Chest CT, axial plane, 120 kVp, kernel STANDARD. Slice 109/133 from the bottom of the scan; thickness 2.50 mm; image width 440 mm.
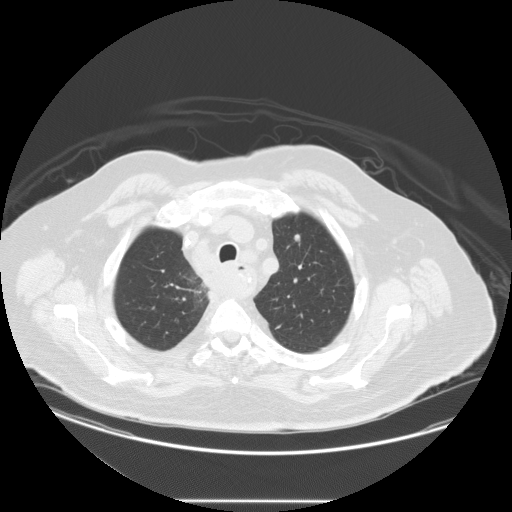
Pulmonary nodule, outlined by three of the four readers. Box on this slice left=293, top=233, right=301, bottom=243, the union of the readers' outlines on this slice; longest diameter on this slice 8.6 mm on average over the three outlines (7.7–9.3 mm). The readers' prevailing ratings and who disagreed, for the whole nodule: most readers (two of three) put texture at 5/5 (solid), others 4/5 (one); most readers (two of three) put margin at 5/5 (circumscribed), others 4/5 (one); sphericity split among the readers: 3/5 (ovoid) (one), 4/5 (one), 5/5 (round) (one); calcification absent from all three readers; internal structure soft tissue, all three readers agreeing; most readers (two of three) put subtlety at 2/5, others 3/5 (one); malignancy likelihood 3/5 by two of three readers; the rest gave 2/5 (one). Scale key (1–5): texture non-solid→solid, margin indistinct→circumscribed, sphericity linear→round, subtlety extremely subtle→obvious, malignancy likelihood highly unlikely→highly suspicious of cancer. Box edges are in pixels from the top-left corner of the image.